Axial slice 211 of 239 of a chest CT (slice 1 is the lowest), reconstructed with the BONE kernel at 120 kVp; 1.25 mm slice thickness and 300 mm image width.
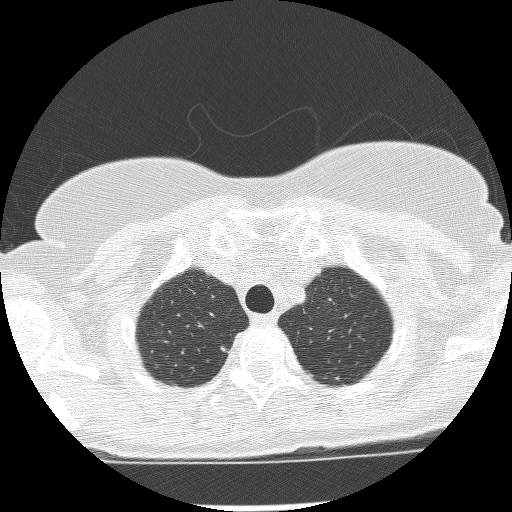
Pulmonary nodule at left=219, top=346, right=226, bottom=352 (box = the union of the readers' outlines on this slice), outlined by three of the four readers; longest diameter on this slice 4.2 mm on average over the three outlines (2.9–5.0 mm). Ratings, by the readers' most common answer with dissent counted, for the whole nodule: texture 5/5 (solid), all three readers agreeing; margin 5/5 (circumscribed) by two of three readers; the rest gave 4/5 (one); sphericity split among the readers: 2/5 (one), 4/5 (one), 5/5 (round) (one); calcification absent, all three readers agreeing; internal structure soft tissue, all three readers agreeing; most readers (two of three) put subtlety at 3/5, others 4/5 (one); malignancy likelihood 3/5 by two of three readers; the rest gave 2/5 (one). Scale key (1–5): texture non-solid→solid, margin indistinct→circumscribed, sphericity linear→round, subtlety extremely subtle→obvious, malignancy likelihood highly unlikely→highly suspicious of cancer. Box edges are in pixels from the top-left corner of the image.